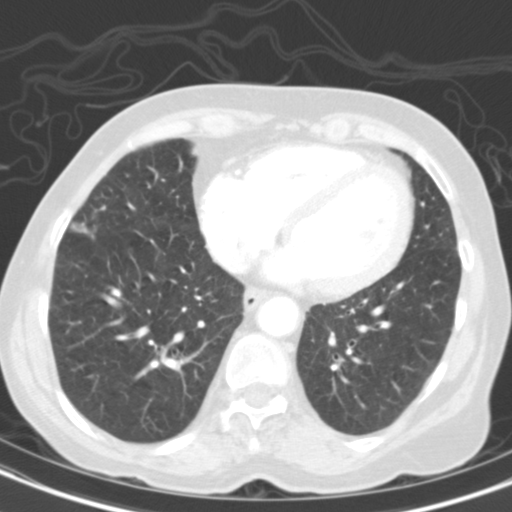
Axial chest CT slice 54 of 117 (counted from the lowest slice); tube voltage 130 kVp, convolution kernel B31s; slices 3.00 mm thick, image width 290 mm.
Pulmonary nodule, outlined by all four readers, one of them on this slice. Box on this slice left=74, top=223, right=84, bottom=230, the one reader's outline on this slice; longest diameter on this slice 6.9 mm. The readers' ratings, as ranges where they differ, for the whole nodule: texture from 3/5 (part-solid) to 5/5 (solid) across the four readers; margin from 3/5 to 5/5 (circumscribed) across the four readers; sphericity from 3/5 (ovoid) to 5/5 (round) across the four readers; calcification absent, all four readers agreeing; internal structure soft tissue, all four readers agreeing; subtlety 5/5, all four readers agreeing; malignancy likelihood from 4/5 to 5/5 across the four readers. Scale key (1–5): texture non-solid→solid, margin indistinct→circumscribed, sphericity linear→round, subtlety extremely subtle→obvious, malignancy likelihood highly unlikely→highly suspicious of cancer. Box edges are in pixels from the top-left corner of the image.